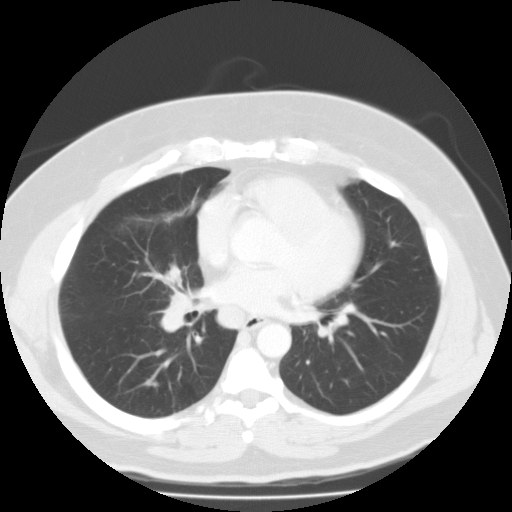
Axial chest CT slice 68 of 126 (counted from the lowest slice); 3.00 mm thick, image width 381 mm. Pulmonary nodule outlined by one of the four readers; box left=147, top=378, right=157, bottom=386 (that reader's outline on this slice); longest diameter on this slice 8.3 mm. Ratings by that reader, for the whole nodule: texture 4/5; margin 2/5; sphericity 4/5; calcification absent; internal structure soft tissue; subtlety 1/5; malignancy likelihood 3/5. Scale key (1–5): texture non-solid→solid, margin indistinct→circumscribed, sphericity linear→round, subtlety extremely subtle→obvious, malignancy likelihood highly unlikely→highly suspicious of cancer. Box edges are in pixels from the top-left corner of the image.
Scan settings: 135 kVp, FC01 reconstruction kernel.